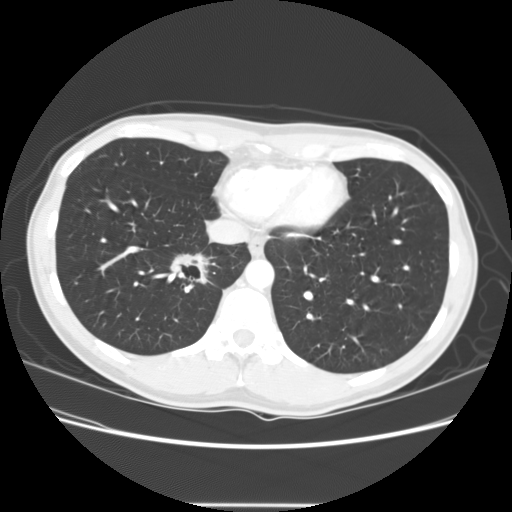
Axial chest CT slice 43 of 141 (counted from the lowest slice); 2.50 mm thick, image width 360 mm. Pulmonary nodule at left=168, top=252, right=210, bottom=286 (box = the union of the readers' outlines on this slice), outlined four times (the source holds one more outline, not used); longest diameter on this slice 30.2 mm on average over the four outlines (28.5–32.0 mm). Ratings, by the readers' most common answer with dissent counted, for the whole nodule: texture 5/5 (solid) from all four readers; margin 3/5 by three of four readers; the rest gave 1/5 (indistinct) (one); sphericity split among the readers: 3/5 (ovoid) (two), 4/5 (two); calcification absent from all four readers; internal structure split among the readers: air (two), soft tissue (two); subtlety 5/5, all four readers agreeing; malignancy likelihood 5/5 from all four readers. Scale key (1–5): texture non-solid→solid, margin indistinct→circumscribed, sphericity linear→round, subtlety extremely subtle→obvious, malignancy likelihood highly unlikely→highly suspicious of cancer. Box edges are in pixels from the top-left corner of the image.
Acquired at 120 kVp and reconstructed with the STANDARD kernel.